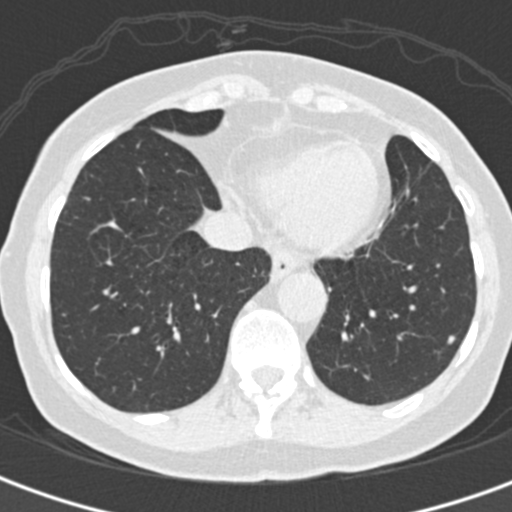
Chest CT, axial plane, 120 kVp, kernel B30f. Slice 62/193 from the bottom of the scan; thickness 2.00 mm; image width 280 mm.
Pulmonary nodule at left=446, top=335, right=456, bottom=345 (box = the union of the readers' outlines on this slice), outlined by all four readers; the four outlines give a longest diameter on this slice between 5.5 and 6.7 mm. The readers' ratings, as ranges where they differ, for the whole nodule: texture from 3/5 (part-solid) to 5/5 (solid) across the four readers; margin from 4/5 to 5/5 (circumscribed) across the four readers; sphericity from 3/5 (ovoid) to 5/5 (round) across the four readers; calcification absent, all four readers agreeing; internal structure soft tissue from all four readers; subtlety from 2/5 to 4/5 across the four readers; malignancy likelihood rated between 2 and 4 out of 5 by the four readers. Scale key (1–5): texture non-solid→solid, margin indistinct→circumscribed, sphericity linear→round, subtlety extremely subtle→obvious, malignancy likelihood highly unlikely→highly suspicious of cancer. Box edges are in pixels from the top-left corner of the image.